Axial slice 406 of 633 of a chest CT (slice 1 is the lowest), reconstructed with the B30f kernel at 120 kVp; 0.60 mm slice thickness and 277 mm image width.
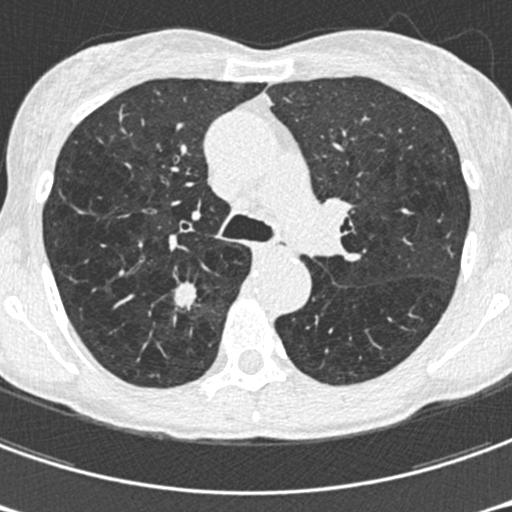
Pulmonary nodule at left=172, top=281, right=197, bottom=310 (box = the union of the readers' outlines on this slice), outlined by all four readers; longest diameter on this slice 15.1 mm on average over the four outlines (14.7–15.3 mm). The readers' prevailing ratings and who disagreed, for the whole nodule: texture 5/5 (solid) from all four readers; margin 2/5 by two of four readers; the rest gave 1/5 (indistinct) (one), 3/5 (one); sphericity 3/5 (ovoid) by two of four readers; the rest gave 2/5 (one), 4/5 (one); calcification absent, all four readers agreeing; internal structure soft tissue, all four readers agreeing; subtlety 5/5 by three of four readers; the rest gave 4/5 (one); most readers (three of four) put malignancy likelihood at 5/5, others 4/5 (one). Scale key (1–5): texture non-solid→solid, margin indistinct→circumscribed, sphericity linear→round, subtlety extremely subtle→obvious, malignancy likelihood highly unlikely→highly suspicious of cancer. Box edges are in pixels from the top-left corner of the image.